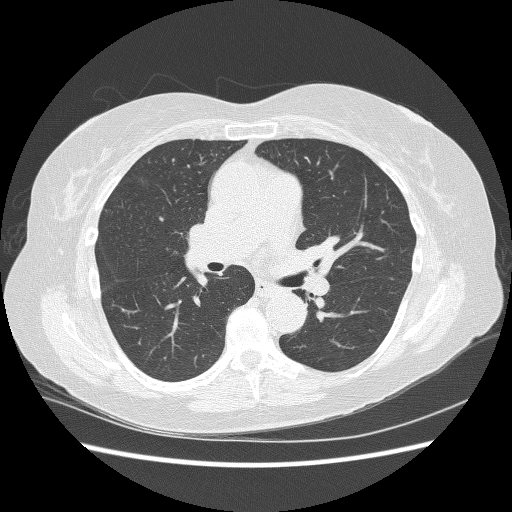
Axial slice 145 of 240 of a chest CT (slice 1 is the lowest), reconstructed with the BONE kernel at 120 kVp; 1.25 mm slice thickness and 360 mm image width.
Pulmonary nodule, outlined by two of the four readers. Box on this slice left=158, top=215, right=165, bottom=223, the union of the readers' outlines on this slice; the two outlines give a longest diameter on this slice between 5.1 and 6.0 mm. The readers' ratings, as ranges where they differ, for the whole nodule: texture from 4/5 to 5/5 (solid) across the two readers; margin from 4/5 to 5/5 (circumscribed) across the two readers; sphericity from 2/5 to 3/5 (ovoid) across the two readers; calcification absent from both readers; internal structure soft tissue from both readers; subtlety from 3/5 to 4/5 across the two readers; malignancy likelihood from 1/5 to 2/5 across the two readers. Scale key (1–5): texture non-solid→solid, margin indistinct→circumscribed, sphericity linear→round, subtlety extremely subtle→obvious, malignancy likelihood highly unlikely→highly suspicious of cancer. Box edges are in pixels from the top-left corner of the image.